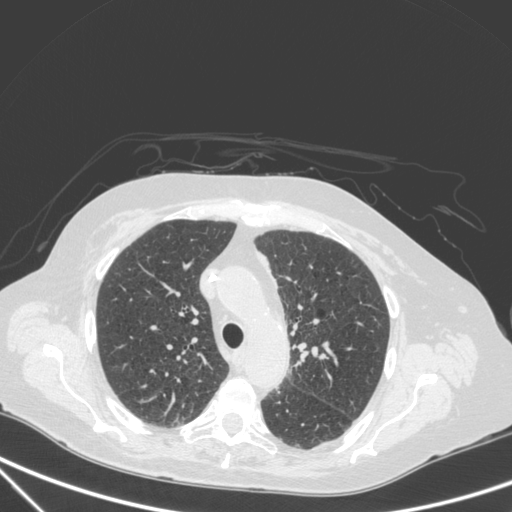
Axial slice 234 of 350 of a chest CT (slice 1 is the lowest), reconstructed with the C kernel at 120 kVp; 1.50 mm slice thickness and 371 mm image width.
Pulmonary nodule outlined by all four readers; box left=317, top=353, right=326, bottom=361 (the union of the readers' outlines on this slice); longest diameter on this slice 6.1 mm on average over the four outlines (5.2–7.8 mm). The readers' prevailing ratings and who disagreed, for the whole nodule: texture 5/5 (solid), all four readers agreeing; margin 4/5, all four readers agreeing; most readers (three of four) put sphericity at 3/5 (ovoid), others 4/5 (one); calcification absent, all four readers agreeing; internal structure soft tissue from all four readers; subtlety 5/5 by three of four readers; the rest gave 4/5 (one); malignancy likelihood split among the readers: 2/5 (one), 3/5 (one), 4/5 (one), 5/5 (one). Scale key (1–5): texture non-solid→solid, margin indistinct→circumscribed, sphericity linear→round, subtlety extremely subtle→obvious, malignancy likelihood highly unlikely→highly suspicious of cancer. Box edges are in pixels from the top-left corner of the image.